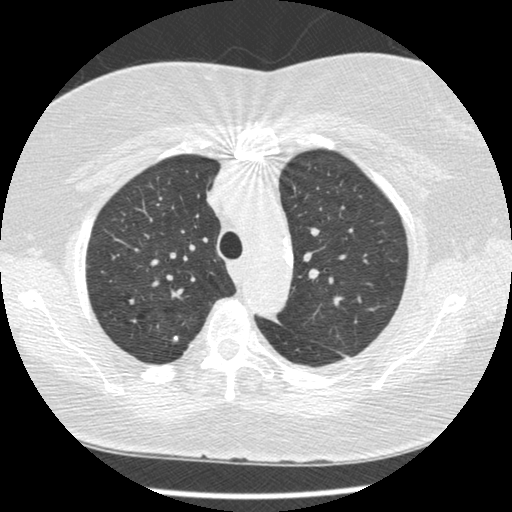
Axial chest CT slice 269 of 375 (counted from the lowest slice); tube voltage 120 kVp, convolution kernel STANDARD; slices 1.25 mm thick, image width 320 mm.
Pulmonary nodule, outlined by two of the four readers. Box on this slice left=171, top=335, right=179, bottom=345, the union of the readers' outlines on this slice; longest diameter on this slice 2.8–7.3 mm across the two outlines. The readers' ratings, as ranges where they differ, for the whole nodule: texture 5/5 (solid) from both readers; margin 5/5 (circumscribed) from both readers; sphericity from 3/5 (ovoid) to 4/5 across the two readers; calcification split among the readers: solid calcification (one), absent (one); internal structure soft tissue, both readers agreeing; subtlety from 4/5 to 5/5 across the two readers; malignancy likelihood 1–3/5 (the readers disagree). Scale key (1–5): texture non-solid→solid, margin indistinct→circumscribed, sphericity linear→round, subtlety extremely subtle→obvious, malignancy likelihood highly unlikely→highly suspicious of cancer. Box edges are in pixels from the top-left corner of the image.